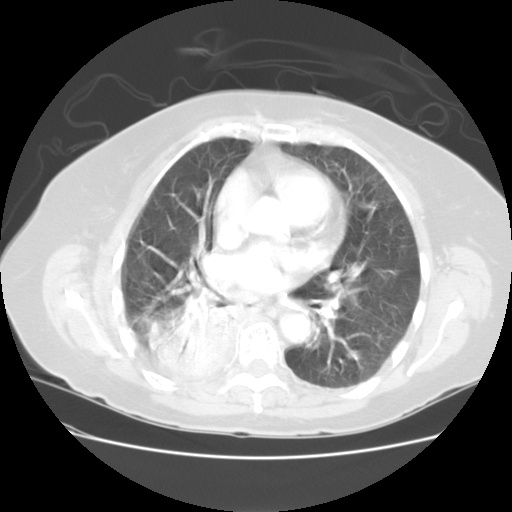
This is axial slice 87 of 133 (slice 1 is the lowest) of a chest CT; the image is 360 mm wide and the slice is 2.50 mm thick. Pulmonary nodule at left=346, top=350, right=359, bottom=359 (box = the one reader's outline on this slice), outlined by all four readers, one of them on this slice; longest diameter on this slice 9.8 mm. Ratings, median across the readers with their spread, for the whole nodule: texture 5/5 (solid) at the median of four readers, spread 4/5 to 5/5 (solid); median margin 3.5/5 (readers ranged 3/5 to 5/5 (circumscribed)); median sphericity 4.5/5 (readers ranged 2/5 to 5/5 (round)); calcification absent from all four readers; internal structure soft tissue, all four readers agreeing; subtlety 4/5 at the median of four readers, spread 4–5; malignancy likelihood 3/5, all four readers agreeing. Scale key (1–5): texture non-solid→solid, margin indistinct→circumscribed, sphericity linear→round, subtlety extremely subtle→obvious, malignancy likelihood highly unlikely→highly suspicious of cancer. Box edges are in pixels from the top-left corner of the image.
Scan settings: 120 kVp, STANDARD reconstruction kernel.